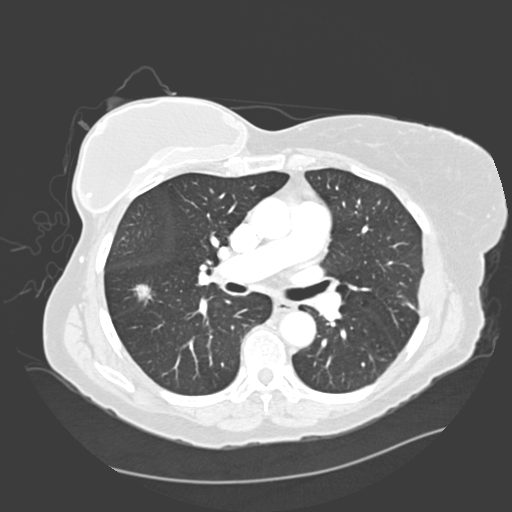
Axial chest CT slice 185 of 328 (counted from the lowest slice); 2.00 mm thick, image width 380 mm. Pulmonary nodule outlined by all four readers; box left=128, top=284, right=155, bottom=305 (the union of the readers' outlines on this slice); longest diameter on this slice 15.8 mm on average over the four outlines (12.7–17.6 mm). The readers' prevailing ratings and who disagreed, for the whole nodule: texture 3/5 (part-solid) by two of four readers; the rest gave 4/5 (one), 5/5 (solid) (one); margin 2/5 by two of four readers; the rest gave 3/5 (one), 4/5 (one); most readers (three of four) put sphericity at 3/5 (ovoid), others 2/5 (one); calcification absent, all four readers agreeing; internal structure soft tissue, all four readers agreeing; subtlety 5/5 by three of four readers; the rest gave 4/5 (one); malignancy likelihood 4/5 by two of four readers; the rest gave 3/5 (one), 5/5 (one). Scale key (1–5): texture non-solid→solid, margin indistinct→circumscribed, sphericity linear→round, subtlety extremely subtle→obvious, malignancy likelihood highly unlikely→highly suspicious of cancer. Box edges are in pixels from the top-left corner of the image.
Scan settings: 120 kVp, D reconstruction kernel.